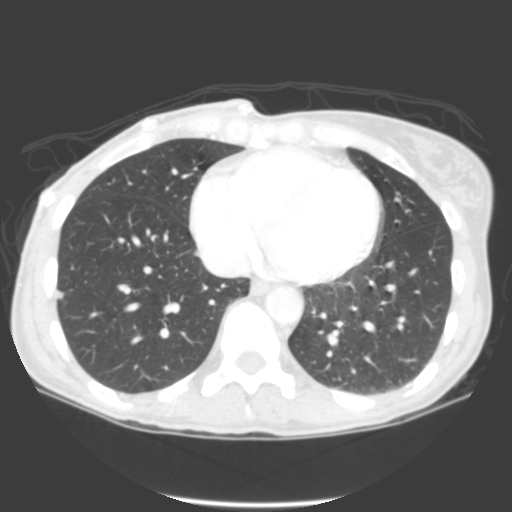
Axial slice 96 of 325 of a chest CT (slice 1 is the lowest), reconstructed with the B kernel at 120 kVp; 2.00 mm slice thickness and 313 mm image width.
Pulmonary nodule at left=55, top=290, right=64, bottom=300 (box = the union of the readers' outlines on this slice), outlined by all four readers; longest diameter on this slice 6.9 mm on average over the four outlines (6.4–7.4 mm). Ratings, by the readers' most common answer with dissent counted, for the whole nodule: texture 5/5 (solid) by three of four readers; the rest gave 4/5 (one); margin 4/5 by two of four readers; the rest gave 3/5 (one), 5/5 (circumscribed) (one); most readers (three of four) put sphericity at 4/5, others 3/5 (ovoid) (one); calcification absent from all four readers; internal structure soft tissue, all four readers agreeing; most readers (three of four) put subtlety at 5/5, others 4/5 (one); malignancy likelihood 2/5 by two of four readers; the rest gave 3/5 (one), 4/5 (one). Scale key (1–5): texture non-solid→solid, margin indistinct→circumscribed, sphericity linear→round, subtlety extremely subtle→obvious, malignancy likelihood highly unlikely→highly suspicious of cancer. Box edges are in pixels from the top-left corner of the image.